Axial chest CT slice 317 of 487 (counted from the lowest slice); tube voltage 120 kVp, convolution kernel STANDARD; slices 1.25 mm thick, image width 360 mm.
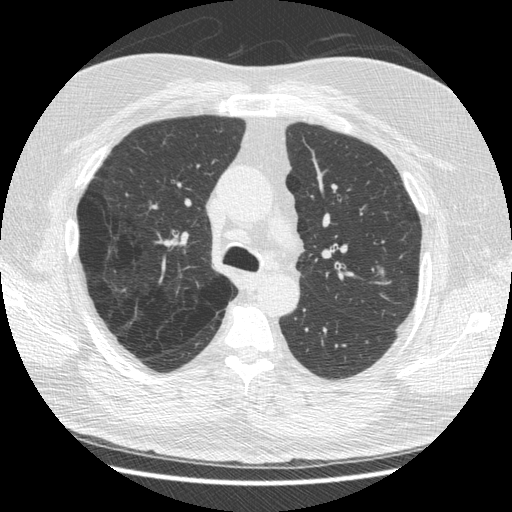
Pulmonary nodule, outlined by two of the four readers. Box on this slice left=377, top=266, right=386, bottom=277, the union of the readers' outlines on this slice; median longest diameter on this slice 9.1 mm (readers' outlines 9.0–9.2 mm). Median ratings and the readers' spread, for the whole nodule: median texture 3.5/5 (readers ranged 3/5 (part-solid) to 4/5); median margin 3/5 (readers ranged 2/5 to 4/5); sphericity 3/5 (ovoid), both readers agreeing; calcification absent from both readers; internal structure soft tissue from both readers; subtlety 2.5/5 at the median of two readers, spread 2–3; median malignancy likelihood 3.5/5 (readers ranged 3–4). Scale key (1–5): texture non-solid→solid, margin indistinct→circumscribed, sphericity linear→round, subtlety extremely subtle→obvious, malignancy likelihood highly unlikely→highly suspicious of cancer. Box edges are in pixels from the top-left corner of the image.